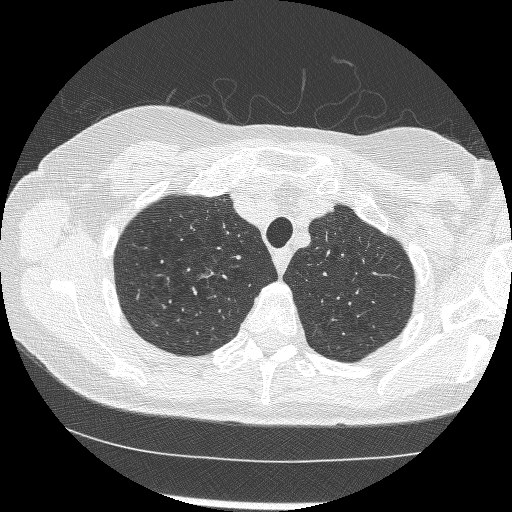
Chest CT, axial plane, 120 kVp, kernel BONE. Slice 207/246 from the bottom of the scan; thickness 1.25 mm; image width 300 mm.
Pulmonary nodule, outlined by all four readers, three of them on this slice. Box on this slice left=200, top=270, right=215, bottom=279, the union of the readers' outlines on this slice; longest diameter on this slice 8.0 mm on average over the three outlines (7.1–9.3 mm). Ratings, by the readers' most common answer with dissent counted, for the whole nodule: texture 5/5 (solid) by two of four readers; the rest gave 3/5 (part-solid) (one), 4/5 (one); margin 3/5 by two of four readers; the rest gave 1/5 (indistinct) (one), 2/5 (one); sphericity 2/5 by three of four readers; the rest gave 3/5 (ovoid) (one); calcification absent, all four readers agreeing; internal structure soft tissue, all four readers agreeing; subtlety 3/5 by two of four readers; the rest gave 4/5 (one), 5/5 (one); malignancy likelihood 4/5 by two of four readers; the rest gave 3/5 (one), 5/5 (one). Scale key (1–5): texture non-solid→solid, margin indistinct→circumscribed, sphericity linear→round, subtlety extremely subtle→obvious, malignancy likelihood highly unlikely→highly suspicious of cancer. Box edges are in pixels from the top-left corner of the image.